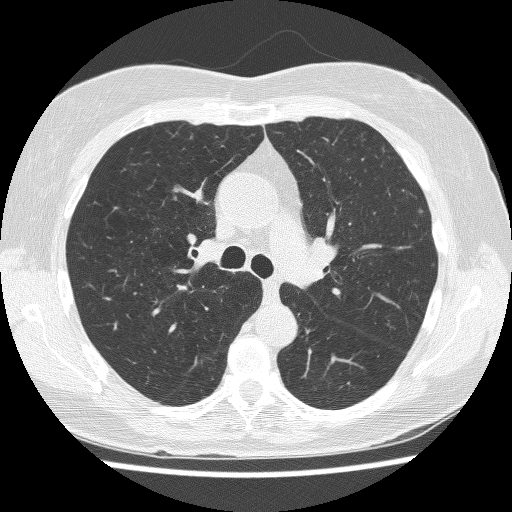
Axial slice 156 of 241 of a chest CT (slice 1 is the lowest), reconstructed with the BONE kernel at 120 kVp; 1.25 mm slice thickness and 312 mm image width.
Pulmonary nodule outlined by one of the four readers; box left=418, top=209, right=423, bottom=214 (that reader's outline on this slice); longest diameter on this slice 3.9 mm. Ratings by that reader, for the whole nodule: texture 3/5 (part-solid); margin 1/5 (indistinct); sphericity 3/5 (ovoid); calcification absent; internal structure soft tissue; subtlety 3/5; malignancy likelihood 2/5. Scale key (1–5): texture non-solid→solid, margin indistinct→circumscribed, sphericity linear→round, subtlety extremely subtle→obvious, malignancy likelihood highly unlikely→highly suspicious of cancer. Box edges are in pixels from the top-left corner of the image.